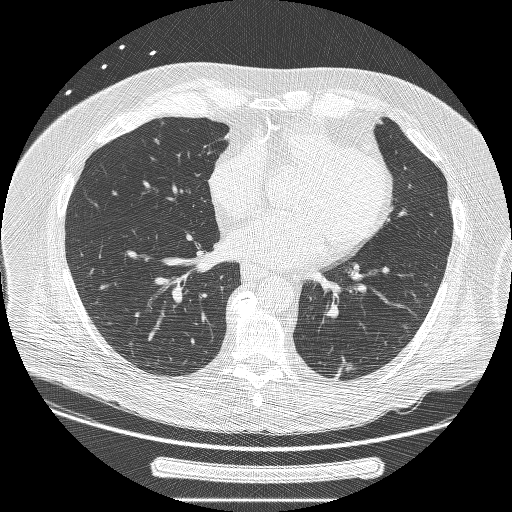
Axial chest CT slice 93 of 239 (counted from the lowest slice); tube voltage 120 kVp, convolution kernel BONE; slices 1.25 mm thick, image width 407 mm.
Pulmonary nodule, outlined by two of the four readers. Box on this slice left=345, top=362, right=353, bottom=373, the union of the readers' outlines on this slice; longest diameter on this slice 8.9–9.1 mm across the two outlines. The readers' ratings, as ranges where they differ, for the whole nodule: texture 5/5 (solid), both readers agreeing; margin from 3/5 to 4/5 across the two readers; sphericity from 1/5 (linear) to 3/5 (ovoid) across the two readers; calcification absent, both readers agreeing; internal structure soft tissue, both readers agreeing; subtlety 4/5 from both readers; malignancy likelihood 4/5, both readers agreeing. Scale key (1–5): texture non-solid→solid, margin indistinct→circumscribed, sphericity linear→round, subtlety extremely subtle→obvious, malignancy likelihood highly unlikely→highly suspicious of cancer. Box edges are in pixels from the top-left corner of the image.